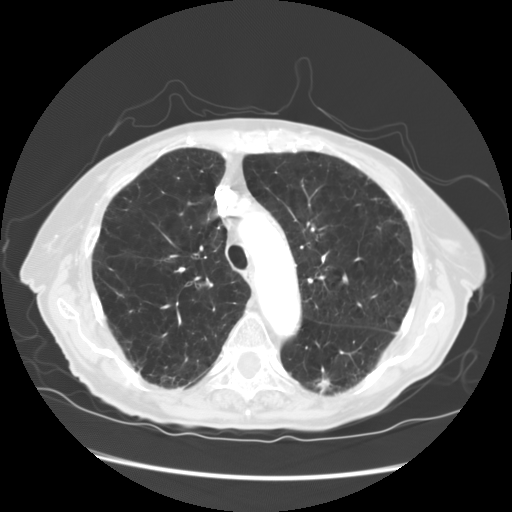
Axial chest CT slice 101 of 133 (counted from the lowest slice); tube voltage 120 kVp, convolution kernel STANDARD; slices 2.50 mm thick, image width 360 mm.
Pulmonary nodule outlined by all four readers; box left=315, top=377, right=331, bottom=394 (the union of the readers' outlines on this slice); longest diameter on this slice 12.2 mm on average over the four outlines (12.0–12.7 mm). The readers' prevailing ratings and who disagreed, for the whole nodule: texture split among the readers: 4/5 (two), 5/5 (solid) (two); margin 2/5 by two of four readers; the rest gave 3/5 (one), 4/5 (one); sphericity split among the readers: 2/5 (one), 3/5 (ovoid) (one), 4/5 (one), 5/5 (round) (one); calcification absent from all four readers; internal structure soft tissue, all four readers agreeing; most readers (three of four) put subtlety at 4/5, others 5/5 (one); most readers (three of four) put malignancy likelihood at 4/5, others 5/5 (one). Scale key (1–5): texture non-solid→solid, margin indistinct→circumscribed, sphericity linear→round, subtlety extremely subtle→obvious, malignancy likelihood highly unlikely→highly suspicious of cancer. Box edges are in pixels from the top-left corner of the image.